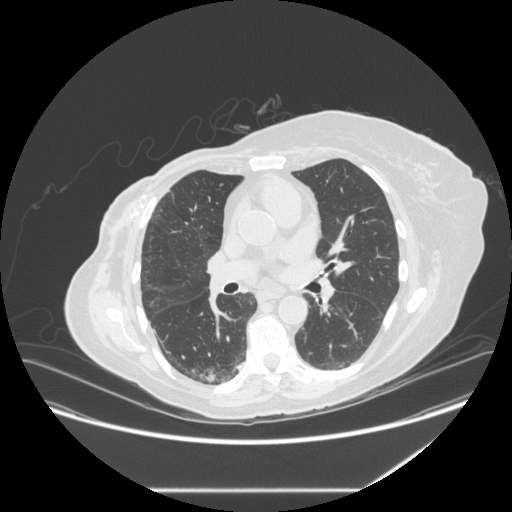
Axial chest CT slice 163 of 281 (counted from the lowest slice); tube voltage 120 kVp, convolution kernel STANDARD; slices 1.25 mm thick, image width 418 mm.
Pulmonary nodule, outlined by all four readers, two of them on this slice. Box on this slice left=236, top=362, right=245, bottom=371, the union of the readers' outlines on this slice; median longest diameter on this slice 7.3 mm (readers' outlines 5.2–9.3 mm). Median ratings and the readers' spread, for the whole nodule: texture 5/5 (solid) from all four readers; margin 5/5 (circumscribed) from all four readers; sphericity 3/5 (ovoid), all four readers agreeing; calcification: central calcification (three), solid calcification (one); internal structure soft tissue from all four readers; subtlety 4/5 at the median of four readers, spread 2–5; malignancy likelihood 1/5, all four readers agreeing. Scale key (1–5): texture non-solid→solid, margin indistinct→circumscribed, sphericity linear→round, subtlety extremely subtle→obvious, malignancy likelihood highly unlikely→highly suspicious of cancer. Box edges are in pixels from the top-left corner of the image.